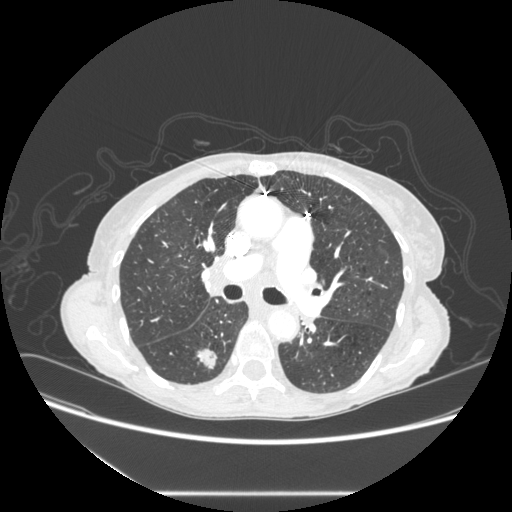
Axial chest CT slice 178 of 289 (counted from the lowest slice); tube voltage 120 kVp, convolution kernel STANDARD; slices 1.25 mm thick, image width 391 mm.
Pulmonary nodule outlined by all four readers; box left=195, top=347, right=217, bottom=369 (the union of the readers' outlines on this slice); the four outlines give a longest diameter on this slice between 17.9 and 19.0 mm. The readers' ratings, as ranges where they differ, for the whole nodule: texture from 4/5 to 5/5 (solid) across the four readers; margin 4/5 from all four readers; sphericity from 3/5 (ovoid) to 5/5 (round) across the four readers; calcification absent, all four readers agreeing; internal structure soft tissue, all four readers agreeing; subtlety rated between 4 and 5 out of 5 by the four readers; malignancy likelihood from 3/5 to 5/5 across the four readers. Scale key (1–5): texture non-solid→solid, margin indistinct→circumscribed, sphericity linear→round, subtlety extremely subtle→obvious, malignancy likelihood highly unlikely→highly suspicious of cancer. Box edges are in pixels from the top-left corner of the image.